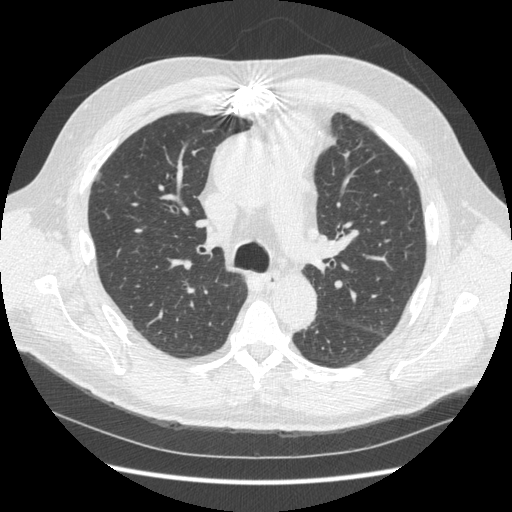
This is axial slice 223 of 369 (slice 1 is the lowest) of a chest CT; the image is 360 mm wide and the slice is 1.25 mm thick. Pulmonary nodule, outlined by one of the four readers. Box on this slice left=96, top=172, right=101, bottom=182, that reader's outline on this slice; longest diameter on this slice 7.3 mm. That reader's ratings, for the whole nodule: texture 1/5 (non-solid); margin 1/5 (indistinct); sphericity 3/5 (ovoid); calcification absent; internal structure soft tissue; subtlety 3/5; malignancy likelihood 3/5. Scale key (1–5): texture non-solid→solid, margin indistinct→circumscribed, sphericity linear→round, subtlety extremely subtle→obvious, malignancy likelihood highly unlikely→highly suspicious of cancer. Box edges are in pixels from the top-left corner of the image.
Tube voltage 120 kVp; convolution kernel STANDARD.